Chest CT, axial plane, 120 kVp, kernel B30f. Slice 147/181 from the bottom of the scan; thickness 2.00 mm; image width 370 mm.
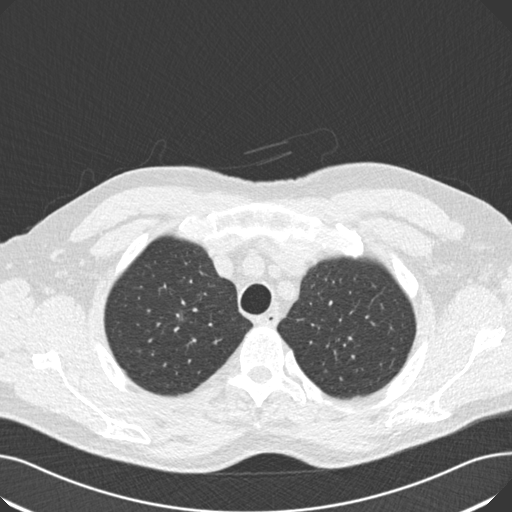
Pulmonary nodule at left=176, top=311, right=182, bottom=321 (box = the one reader's outline on this slice), outlined by three of the four readers, one of them on this slice; longest diameter on this slice 7.8 mm. Median ratings and the readers' spread, for the whole nodule: median texture 3/5 (part-solid) (readers ranged 3/5 (part-solid) to 4/5); margin 3/5 at the median of three readers, spread 1/5 (indistinct) to 3/5; median sphericity 3/5 (ovoid) (readers ranged 2/5 to 4/5); calcification absent from all three readers; internal structure soft tissue, all three readers agreeing; subtlety 2/5 at the median of three readers, spread 2–3; median malignancy likelihood 3/5 (readers ranged 2–3). Scale key (1–5): texture non-solid→solid, margin indistinct→circumscribed, sphericity linear→round, subtlety extremely subtle→obvious, malignancy likelihood highly unlikely→highly suspicious of cancer. Box edges are in pixels from the top-left corner of the image.